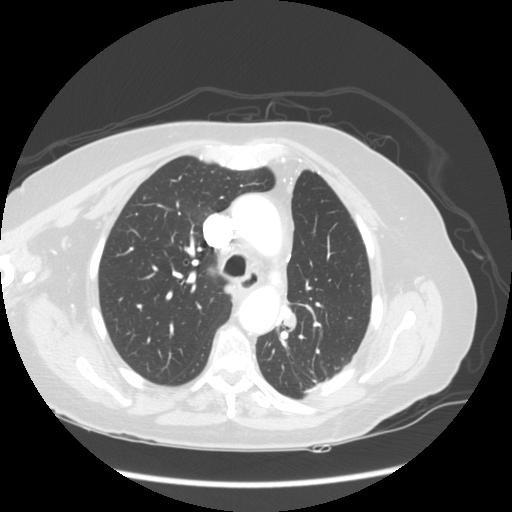
Slice 106/141 of a chest CT, counting up from the lowest; image width 360 mm, slice thickness 2.50 mm. No nodule 3 mm or larger was outlined here by any reader.
Acquired at 120 kVp and reconstructed with the STANDARD kernel.